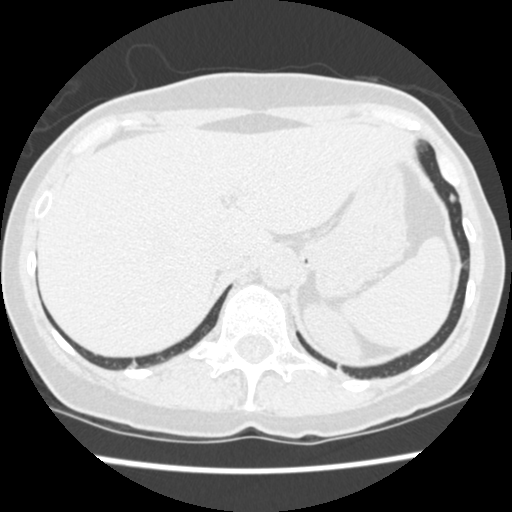
Slice 53/471 of a chest CT, counting up from the lowest; image width 300 mm, slice thickness 1.25 mm. Pulmonary nodule, outlined by all four readers. Box on this slice left=448, top=191, right=457, bottom=205, the union of the readers' outlines on this slice; median longest diameter on this slice 5.7 mm (readers' outlines 5.0–8.4 mm). Ratings, median across the readers with their spread, for the whole nodule: texture 5/5 (solid), all four readers agreeing; median margin 4/5 (readers ranged 4/5 to 5/5 (circumscribed)); sphericity 3/5 (ovoid) at the median of four readers, spread 3/5 (ovoid) to 5/5 (round); calcification absent from all four readers; internal structure soft tissue from all four readers; median subtlety 3/5 (readers ranged 3–4); malignancy likelihood 3/5 at the median of four readers, spread 2–4. Scale key (1–5): texture non-solid→solid, margin indistinct→circumscribed, sphericity linear→round, subtlety extremely subtle→obvious, malignancy likelihood highly unlikely→highly suspicious of cancer. Box edges are in pixels from the top-left corner of the image.
Acquired at 120 kVp and reconstructed with the STANDARD kernel.